One axial slice (81 of 141, counting up from the lowest) of a chest CT acquired at 120 kVp with the STANDARD kernel; the image is 320 mm wide and the slice is 2.50 mm thick.
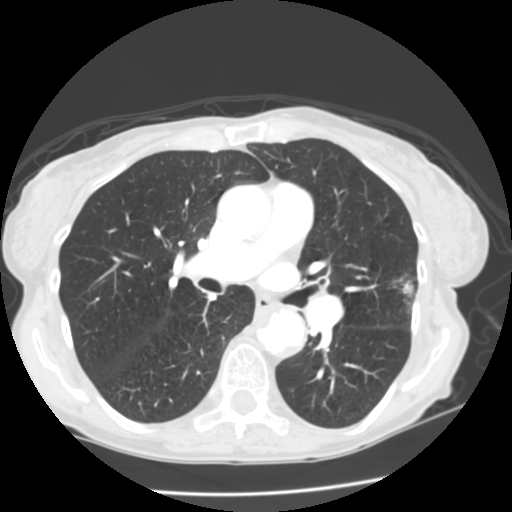
Pulmonary nodule, outlined by all four readers. Box on this slice left=401, top=274, right=416, bottom=305, the union of the readers' outlines on this slice; median longest diameter on this slice 11.4 mm (readers' outlines 7.6–19.5 mm). Ratings, median across the readers with their spread, for the whole nodule: median texture 4.5/5 (readers ranged 4/5 to 5/5 (solid)); median margin 4/5 (readers ranged 3/5 to 5/5 (circumscribed)); sphericity 3.5/5 at the median of four readers, spread 3/5 (ovoid) to 5/5 (round); calcification absent, all four readers agreeing; internal structure soft tissue from all four readers; subtlety 5/5 from all four readers; median malignancy likelihood 4/5 (readers ranged 3–5). Scale key (1–5): texture non-solid→solid, margin indistinct→circumscribed, sphericity linear→round, subtlety extremely subtle→obvious, malignancy likelihood highly unlikely→highly suspicious of cancer. Box edges are in pixels from the top-left corner of the image.